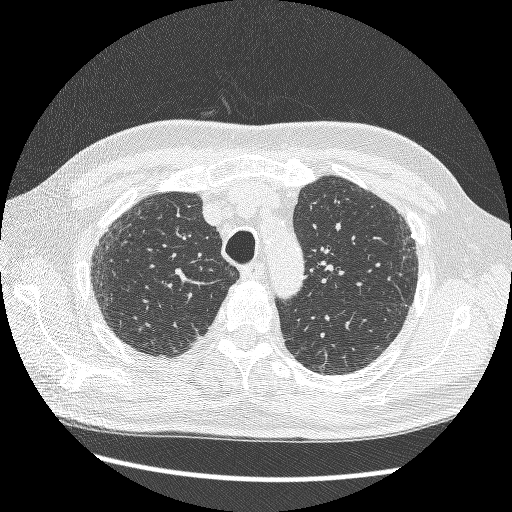
Axial chest CT slice 203 of 264 (counted from the lowest slice); tube voltage 120 kVp, convolution kernel BONE; slices 1.25 mm thick, image width 360 mm.
Pulmonary nodule outlined by three of the four readers; box left=411, top=233, right=416, bottom=239 (the union of the readers' outlines on this slice); median longest diameter on this slice 3.8 mm (readers' outlines 3.0–5.1 mm). Median ratings and the readers' spread, for the whole nodule: texture 5/5 (solid) from all three readers; margin 5/5 (circumscribed) at the median of three readers, spread 4/5 to 5/5 (circumscribed); median sphericity 2/5 (readers ranged 1/5 (linear) to 3/5 (ovoid)); calcification solid calcification, all three readers agreeing; internal structure soft tissue from all three readers; subtlety 2/5 at the median of three readers, spread 1–4; malignancy likelihood 1/5, all three readers agreeing. Scale key (1–5): texture non-solid→solid, margin indistinct→circumscribed, sphericity linear→round, subtlety extremely subtle→obvious, malignancy likelihood highly unlikely→highly suspicious of cancer. Box edges are in pixels from the top-left corner of the image.